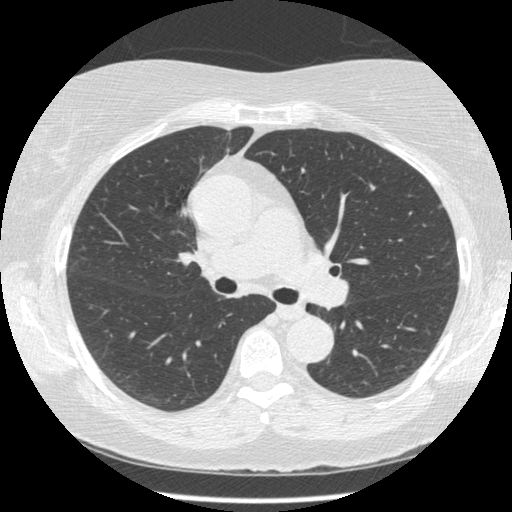
Axial chest CT slice 293 of 484 (counted from the lowest slice); 1.25 mm thick, image width 340 mm. Pulmonary nodule, outlined by one of the four readers. Box on this slice left=438, top=205, right=442, bottom=209, that reader's outline on this slice; longest diameter on this slice 3.3 mm. Ratings by that reader, for the whole nodule: texture 5/5 (solid); margin 4/5; sphericity 4/5; calcification absent; internal structure soft tissue; subtlety 5/5; malignancy likelihood 3/5. Scale key (1–5): texture non-solid→solid, margin indistinct→circumscribed, sphericity linear→round, subtlety extremely subtle→obvious, malignancy likelihood highly unlikely→highly suspicious of cancer. Box edges are in pixels from the top-left corner of the image.
Acquired at 120 kVp and reconstructed with the STANDARD kernel.